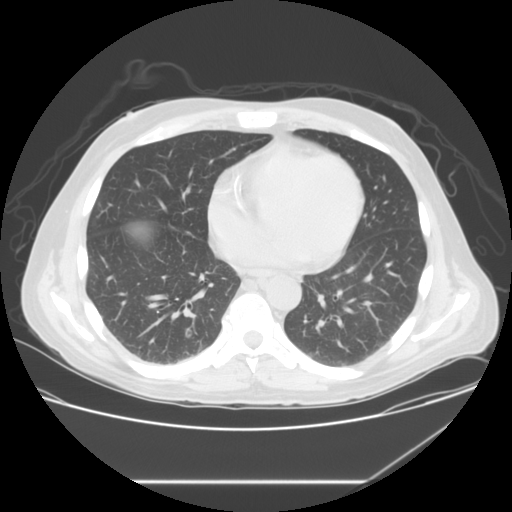
Chest CT, axial plane, 120 kVp, kernel STANDARD. Slice 69/133 from the bottom of the scan; thickness 2.50 mm; image width 400 mm.
Pulmonary nodule, outlined by three of the four readers. Box on this slice left=184, top=327, right=192, bottom=338, the union of the readers' outlines on this slice; longest diameter on this slice 8.0–8.9 mm across the three outlines. The readers' ratings, as ranges where they differ, for the whole nodule: texture from 2/5 to 5/5 (solid) across the three readers; margin from 4/5 to 5/5 (circumscribed) across the three readers; sphericity from 4/5 to 5/5 (round) across the three readers; calcification absent, all three readers agreeing; internal structure: air (two), soft tissue (one); subtlety from 3/5 to 4/5 across the three readers; malignancy likelihood 3–4/5 (the readers disagree). Scale key (1–5): texture non-solid→solid, margin indistinct→circumscribed, sphericity linear→round, subtlety extremely subtle→obvious, malignancy likelihood highly unlikely→highly suspicious of cancer. Box edges are in pixels from the top-left corner of the image.